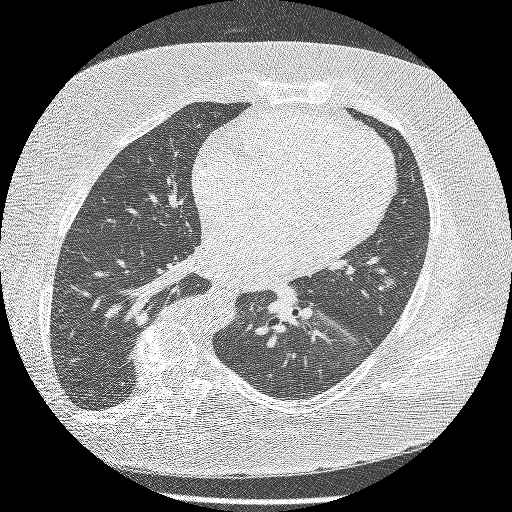
One axial slice (94 of 195, counting up from the lowest) of a chest CT acquired at 120 kVp with the BONE kernel; the image is 330 mm wide and the slice is 1.25 mm thick.
Pulmonary nodule, outlined by two of the four readers, one of them on this slice. Box on this slice left=386, top=278, right=392, bottom=283, the one reader's outline on this slice; longest diameter on this slice 4.6 mm. Median ratings and the readers' spread, for the whole nodule: median texture 4.5/5 (readers ranged 4/5 to 5/5 (solid)); margin 2.5/5 at the median of two readers, spread 2/5 to 3/5; sphericity 2.5/5 at the median of two readers, spread 2/5 to 3/5 (ovoid); calcification absent from both readers; internal structure soft tissue from both readers; median subtlety 2.5/5 (readers ranged 2–3); malignancy likelihood 3/5, both readers agreeing. Scale key (1–5): texture non-solid→solid, margin indistinct→circumscribed, sphericity linear→round, subtlety extremely subtle→obvious, malignancy likelihood highly unlikely→highly suspicious of cancer. Box edges are in pixels from the top-left corner of the image.